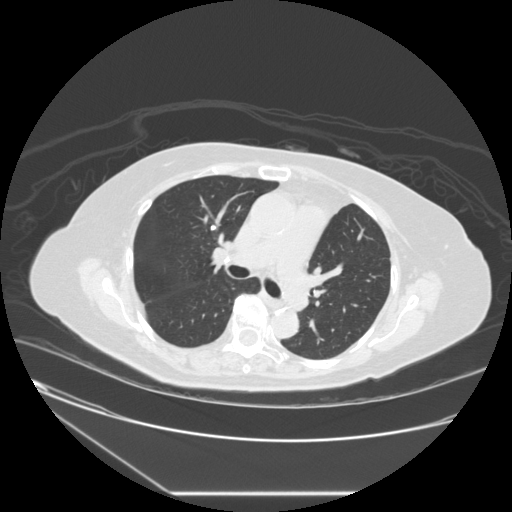
Axial chest CT slice 164 of 241 (counted from the lowest slice); tube voltage 120 kVp, convolution kernel STANDARD; slices 1.25 mm thick, image width 396 mm.
Pulmonary nodule, outlined by three of the four readers. Box on this slice left=210, top=224, right=216, bottom=231, the union of the readers' outlines on this slice; longest diameter on this slice 5.2 mm on average over the three outlines (4.9–5.6 mm). Ratings, by the readers' most common answer with dissent counted, for the whole nodule: texture 5/5 (solid) from all three readers; margin 5/5 (circumscribed) from all three readers; most readers (two of three) put sphericity at 3/5 (ovoid), others 5/5 (round) (one); calcification solid calcification by two of three readers, central calcification (one); internal structure soft tissue, all three readers agreeing; most readers (two of three) put subtlety at 5/5, others 4/5 (one); malignancy likelihood 1/5, all three readers agreeing. Scale key (1–5): texture non-solid→solid, margin indistinct→circumscribed, sphericity linear→round, subtlety extremely subtle→obvious, malignancy likelihood highly unlikely→highly suspicious of cancer. Box edges are in pixels from the top-left corner of the image.